Axial slice 180 of 328 of a chest CT (slice 1 is the lowest), reconstructed with the D kernel at 120 kVp; 2.00 mm slice thickness and 380 mm image width.
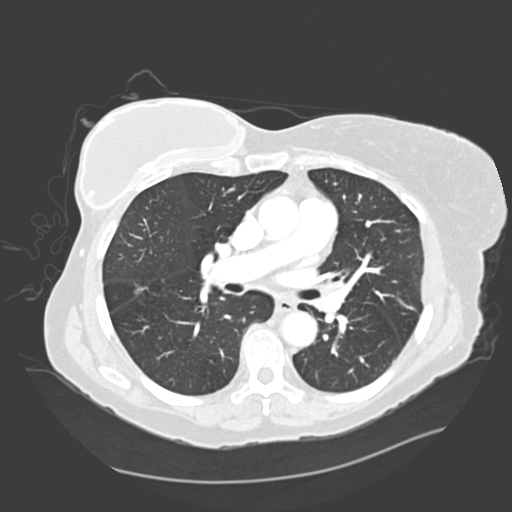
Pulmonary nodule, outlined by all four readers, three of them on this slice. Box on this slice left=134, top=284, right=148, bottom=295, the union of the readers' outlines on this slice; longest diameter on this slice 6.0–10.6 mm across the three outlines. Ratings across the readers, for the whole nodule: texture from 3/5 (part-solid) to 5/5 (solid) across the four readers; margin from 2/5 to 4/5 across the four readers; sphericity from 2/5 to 3/5 (ovoid) across the four readers; calcification absent from all four readers; internal structure soft tissue, all four readers agreeing; subtlety from 4/5 to 5/5 across the four readers; malignancy likelihood from 3/5 to 5/5 across the four readers. Scale key (1–5): texture non-solid→solid, margin indistinct→circumscribed, sphericity linear→round, subtlety extremely subtle→obvious, malignancy likelihood highly unlikely→highly suspicious of cancer. Box edges are in pixels from the top-left corner of the image.